One axial slice (98 of 122, counting up from the lowest) of a chest CT acquired at 120 kVp with the B31f kernel; the image is 290 mm wide and the slice is 3.00 mm thick.
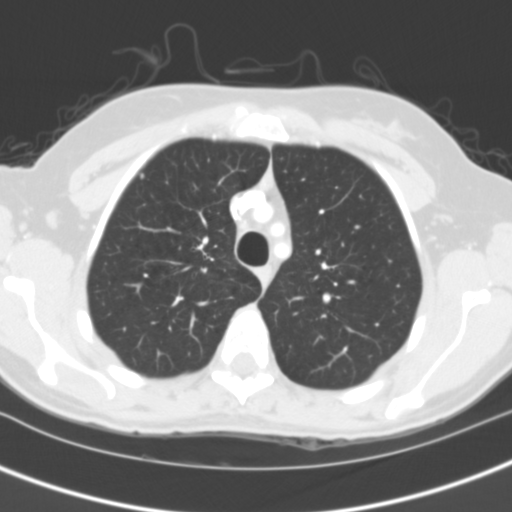
Pulmonary nodule outlined by two of the four readers; box left=140, top=173, right=145, bottom=179 (the union of the readers' outlines on this slice); median longest diameter on this slice 3.7 mm (readers' outlines 3.3–4.1 mm). Median ratings and the readers' spread, for the whole nodule: texture 5/5 (solid) from both readers; margin 5/5 (circumscribed) from both readers; sphericity 5/5 (round), both readers agreeing; calcification absent from both readers; internal structure soft tissue from both readers; subtlety 4.5/5 at the median of two readers, spread 4–5; median malignancy likelihood 2.5/5 (readers ranged 2–3). Scale key (1–5): texture non-solid→solid, margin indistinct→circumscribed, sphericity linear→round, subtlety extremely subtle→obvious, malignancy likelihood highly unlikely→highly suspicious of cancer. Box edges are in pixels from the top-left corner of the image.